Chest CT, axial plane, 120 kVp, kernel STANDARD. Slice 385/458 from the bottom of the scan; thickness 1.25 mm; image width 300 mm.
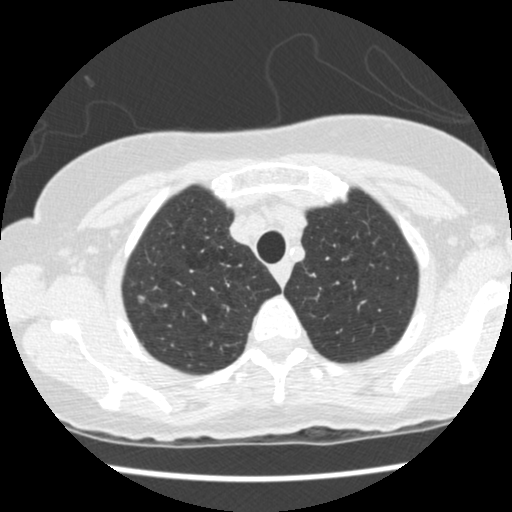
Pulmonary nodule at left=137, top=295, right=145, bottom=304 (box = the union of the readers' outlines on this slice), outlined by all four readers; longest diameter on this slice 3.8–6.0 mm across the four outlines. The readers' ratings, as ranges where they differ, for the whole nodule: texture from 4/5 to 5/5 (solid) across the four readers; margin from 3/5 to 4/5 across the four readers; sphericity from 4/5 to 5/5 (round) across the four readers; calcification absent, all four readers agreeing; internal structure soft tissue, all four readers agreeing; subtlety 3–5/5 (the readers disagree); malignancy likelihood from 2/5 to 4/5 across the four readers. Scale key (1–5): texture non-solid→solid, margin indistinct→circumscribed, sphericity linear→round, subtlety extremely subtle→obvious, malignancy likelihood highly unlikely→highly suspicious of cancer. Box edges are in pixels from the top-left corner of the image.